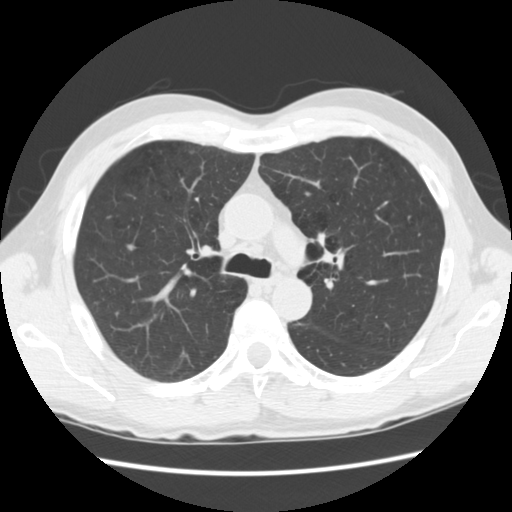
Axial slice 102 of 161 of a chest CT (slice 1 is the lowest), reconstructed with the STANDARD kernel at 120 kVp; 2.50 mm slice thickness and 340 mm image width.
The readers outlined no nodule of 3 mm or more on this slice.